One axial slice (137 of 445, counting up from the lowest) of a chest CT acquired at 120 kVp with the C kernel; the image is 346 mm wide and the slice is 1.50 mm thick.
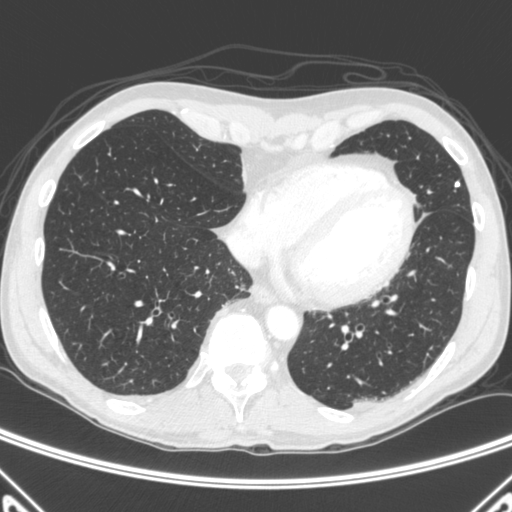
Pulmonary nodule, outlined by all four readers. Box on this slice left=453, top=181, right=460, bottom=188, the union of the readers' outlines on this slice; longest diameter on this slice 4.9–5.4 mm across the four outlines. Ratings across the readers, for the whole nodule: texture from 4/5 to 5/5 (solid) across the four readers; margin 5/5 (circumscribed) from all four readers; sphericity from 4/5 to 5/5 (round) across the four readers; calcification: solid calcification (three), central calcification (one); internal structure soft tissue, all four readers agreeing; subtlety 5/5, all four readers agreeing; malignancy likelihood 1/5 from all four readers. Scale key (1–5): texture non-solid→solid, margin indistinct→circumscribed, sphericity linear→round, subtlety extremely subtle→obvious, malignancy likelihood highly unlikely→highly suspicious of cancer. Box edges are in pixels from the top-left corner of the image.